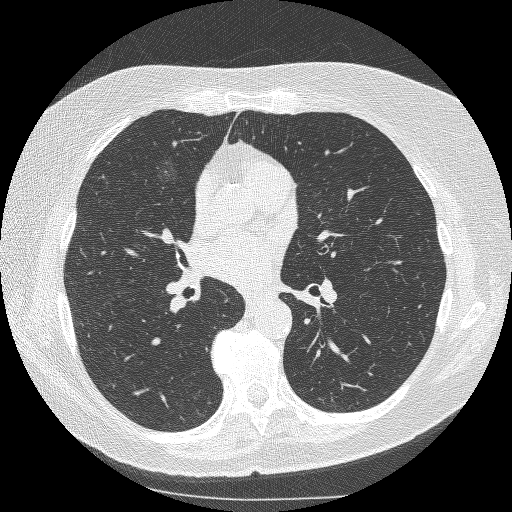
One axial slice (151 of 253, counting up from the lowest) of a chest CT acquired at 120 kVp with the BONE kernel; the image is 320 mm wide and the slice is 1.25 mm thick.
Pulmonary nodule outlined by two of the four readers; box left=151, top=153, right=185, bottom=187 (the union of the readers' outlines on this slice); longest diameter on this slice 18.5–22.0 mm across the two outlines. Ratings across the readers, for the whole nodule: texture 1/5 (non-solid), both readers agreeing; margin 1/5 (indistinct) from both readers; sphericity from 3/5 (ovoid) to 4/5 across the two readers; calcification absent from both readers; internal structure soft tissue from both readers; subtlety from 1/5 to 3/5 across the two readers; malignancy likelihood rated between 3 and 4 out of 5 by the two readers. Scale key (1–5): texture non-solid→solid, margin indistinct→circumscribed, sphericity linear→round, subtlety extremely subtle→obvious, malignancy likelihood highly unlikely→highly suspicious of cancer. Box edges are in pixels from the top-left corner of the image.